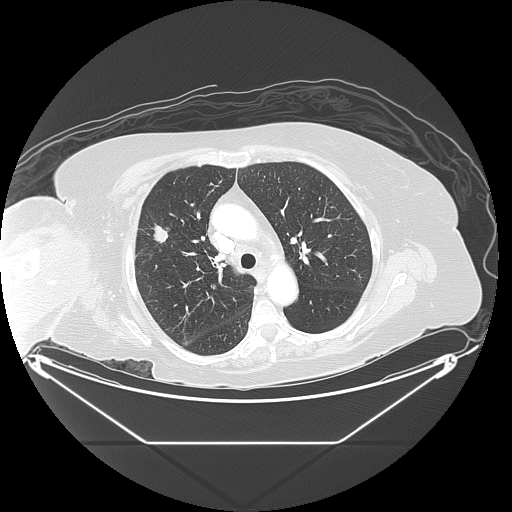
Slice 100/133 of a chest CT, counting up from the lowest; image width 500 mm, slice thickness 2.50 mm. Pulmonary nodule outlined by all four readers; box left=151, top=223, right=169, bottom=243 (the union of the readers' outlines on this slice); the four outlines give a longest diameter on this slice between 20.1 and 21.4 mm. Ratings across the readers, for the whole nodule: texture from 4/5 to 5/5 (solid) across the four readers; margin from 4/5 to 5/5 (circumscribed) across the four readers; sphericity from 3/5 (ovoid) to 5/5 (round) across the four readers; calcification absent from all four readers; internal structure soft tissue from all four readers; subtlety 5/5, all four readers agreeing; malignancy likelihood 4–5/5 (the readers disagree). Scale key (1–5): texture non-solid→solid, margin indistinct→circumscribed, sphericity linear→round, subtlety extremely subtle→obvious, malignancy likelihood highly unlikely→highly suspicious of cancer. Box edges are in pixels from the top-left corner of the image.
Scan settings: 120 kVp, LUNG reconstruction kernel.